Chest CT, axial plane, 120 kVp, kernel BONE. Slice 122/225 from the bottom of the scan; thickness 1.25 mm; image width 326 mm.
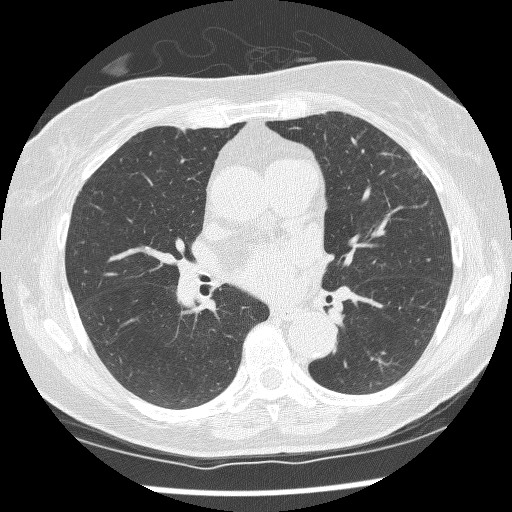
None of the four readers outlined a nodule of 3 mm or more on this slice.